Axial slice 67 of 118 of a chest CT (slice 1 is the lowest), reconstructed with the FC01 kernel at 135 kVp; 3.00 mm slice thickness and 361 mm image width.
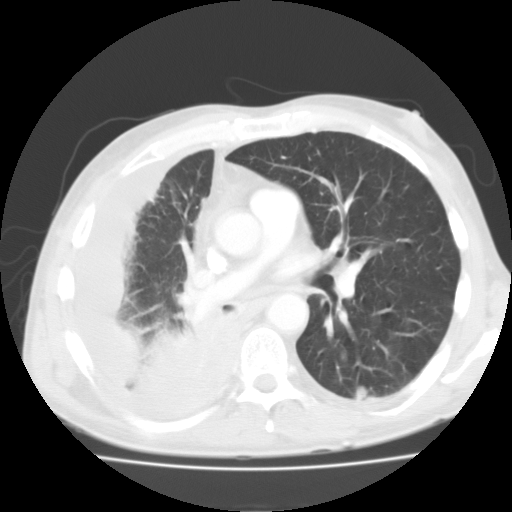
Two pulmonary nodules on this slice, listed from the image's left to its right. (1) Pulmonary nodule outlined by all four readers, one of them on this slice; box left=342, top=352, right=347, bottom=361 (the one reader's outline on this slice); longest diameter on this slice 6.7 mm. The readers' prevailing ratings and who disagreed, for the whole nodule: most readers (three of four) put texture at 5/5 (solid), others 3/5 (part-solid) (one); most readers (three of four) put margin at 5/5 (circumscribed), others 4/5 (one); sphericity 5/5 (round) by three of four readers; the rest gave 4/5 (one); calcification absent, all four readers agreeing; internal structure soft tissue from all four readers; subtlety 5/5 by two of four readers; the rest gave 2/5 (one), 4/5 (one); malignancy likelihood 3/5 by two of four readers; the rest gave 2/5 (one), 5/5 (one). (2) Pulmonary nodule outlined by all four readers; box left=355, top=386, right=368, bottom=399 (the union of the readers' outlines on this slice); longest diameter on this slice 8.8–10.8 mm across the four outlines. The readers' ratings, as ranges where they differ, for the whole nodule: texture from 4/5 to 5/5 (solid) across the four readers; margin from 3/5 to 5/5 (circumscribed) across the four readers; sphericity 5/5 (round) from all four readers; calcification absent from all four readers; internal structure soft tissue, all four readers agreeing; subtlety 4–5/5 (the readers disagree); malignancy likelihood from 3/5 to 5/5 across the four readers. Scale key (1–5): texture non-solid→solid, margin indistinct→circumscribed, sphericity linear→round, subtlety extremely subtle→obvious, malignancy likelihood highly unlikely→highly suspicious of cancer. Box edges are in pixels from the top-left corner of the image.